Axial chest CT slice 92 of 127 (counted from the lowest slice); tube voltage 120 kVp, convolution kernel STANDARD; slices 2.50 mm thick, image width 360 mm.
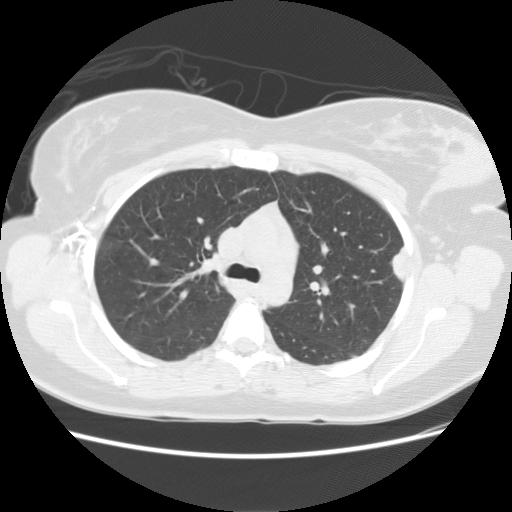
Pulmonary nodule outlined by all four readers; box left=390, top=245, right=408, bottom=282 (the union of the readers' outlines on this slice); the four outlines give a longest diameter on this slice between 24.0 and 25.6 mm. The readers' ratings, as ranges where they differ, for the whole nodule: texture 5/5 (solid) from all four readers; margin from 4/5 to 5/5 (circumscribed) across the four readers; sphericity from 3/5 (ovoid) to 5/5 (round) across the four readers; calcification absent, all four readers agreeing; internal structure soft tissue, all four readers agreeing; subtlety 5/5 from all four readers; malignancy likelihood rated between 3 and 5 out of 5 by the four readers. Scale key (1–5): texture non-solid→solid, margin indistinct→circumscribed, sphericity linear→round, subtlety extremely subtle→obvious, malignancy likelihood highly unlikely→highly suspicious of cancer. Box edges are in pixels from the top-left corner of the image.